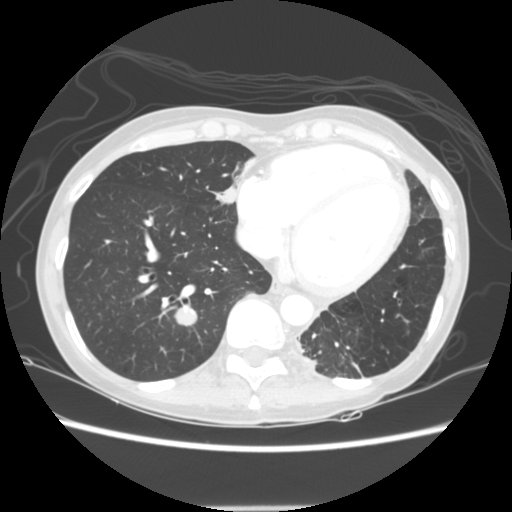
Axial chest CT slice 58 of 144 (counted from the lowest slice); 2.50 mm thick, image width 340 mm. Two pulmonary nodules are outlined on this slice; from the image's left to its right: (1) Pulmonary nodule, outlined by all four readers. Box on this slice left=174, top=304, right=197, bottom=326, the union of the readers' outlines on this slice; longest diameter on this slice 14.7–15.8 mm across the four outlines. The readers' ratings, as ranges where they differ, for the whole nodule: texture 5/5 (solid), all four readers agreeing; margin from 3/5 to 5/5 (circumscribed) across the four readers; sphericity from 3/5 (ovoid) to 5/5 (round) across the four readers; calcification absent, all four readers agreeing; internal structure soft tissue from all four readers; subtlety 5/5, all four readers agreeing; malignancy likelihood 3–5/5 (the readers disagree). (2) Pulmonary nodule at left=218, top=186, right=238, bottom=204 (box = the union of the readers' outlines on this slice), outlined by two of the four readers; longest diameter on this slice 13.7 mm on average over the two outlines (13.7 mm). Ratings, by the readers' most common answer with dissent counted, for the whole nodule: texture 5/5 (solid) from both readers; margin 4/5, both readers agreeing; sphericity split among the readers: 3/5 (ovoid) (one), 4/5 (one); calcification absent, both readers agreeing; internal structure soft tissue, both readers agreeing; subtlety split among the readers: 4/5 (one), 5/5 (one); malignancy likelihood 4/5, both readers agreeing. Scale key (1–5): texture non-solid→solid, margin indistinct→circumscribed, sphericity linear→round, subtlety extremely subtle→obvious, malignancy likelihood highly unlikely→highly suspicious of cancer. Box edges are in pixels from the top-left corner of the image.
Tube voltage 120 kVp; convolution kernel STANDARD.